One axial slice (77 of 107, counting up from the lowest) of a chest CT acquired at 130 kVp with the B31s kernel; the image is 380 mm wide and the slice is 3.00 mm thick.
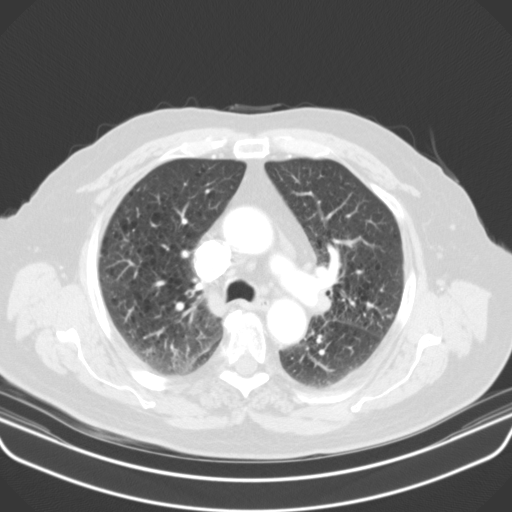
Pulmonary nodule outlined by three of the four readers; box left=366, top=302, right=374, bottom=308 (the union of the readers' outlines on this slice); longest diameter on this slice 6.0–7.4 mm across the three outlines. The readers' ratings, as ranges where they differ, for the whole nodule: texture from 4/5 to 5/5 (solid) across the three readers; margin from 4/5 to 5/5 (circumscribed) across the three readers; sphericity 3/5 (ovoid), all three readers agreeing; calcification absent from all three readers; internal structure soft tissue from all three readers; subtlety rated between 2 and 5 out of 5 by the three readers; malignancy likelihood rated between 2 and 4 out of 5 by the three readers. Scale key (1–5): texture non-solid→solid, margin indistinct→circumscribed, sphericity linear→round, subtlety extremely subtle→obvious, malignancy likelihood highly unlikely→highly suspicious of cancer. Box edges are in pixels from the top-left corner of the image.